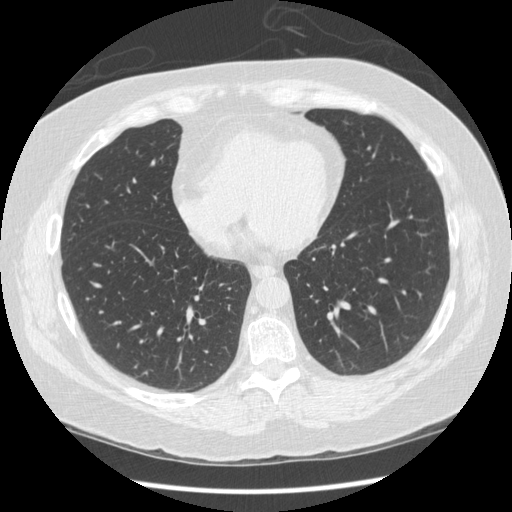
One axial slice (152 of 436, counting up from the lowest) of a chest CT acquired at 120 kVp with the STANDARD kernel; the image is 360 mm wide and the slice is 1.25 mm thick.
Pulmonary nodule outlined by all four readers, one of them on this slice; box left=96, top=174, right=102, bottom=180 (the one reader's outline on this slice); longest diameter on this slice 5.5 mm. Ratings, by the readers' most common answer with dissent counted, for the whole nodule: texture 5/5 (solid), all four readers agreeing; most readers (three of four) put margin at 4/5, others 5/5 (circumscribed) (one); sphericity 5/5 (round) by two of four readers; the rest gave 3/5 (ovoid) (one), 4/5 (one); calcification absent from all four readers; internal structure soft tissue, all four readers agreeing; subtlety 4/5 by two of four readers; the rest gave 3/5 (one), 5/5 (one); malignancy likelihood 3/5 by two of four readers; the rest gave 2/5 (one), 4/5 (one). Scale key (1–5): texture non-solid→solid, margin indistinct→circumscribed, sphericity linear→round, subtlety extremely subtle→obvious, malignancy likelihood highly unlikely→highly suspicious of cancer. Box edges are in pixels from the top-left corner of the image.